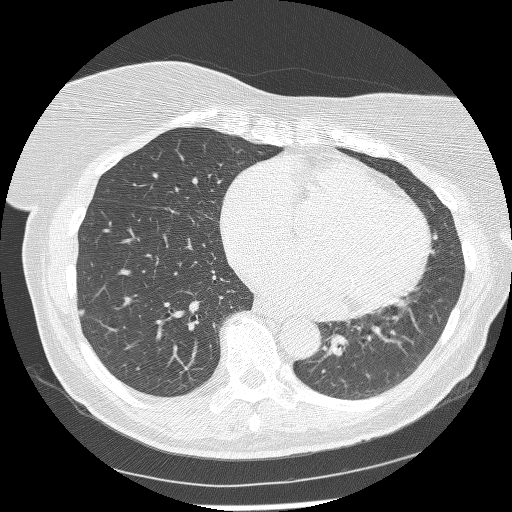
Axial chest CT slice 117 of 255 (counted from the lowest slice); 1.25 mm thick, image width 335 mm. Pulmonary nodule, outlined by two of the four readers. Box on this slice left=78, top=309, right=85, bottom=317, the union of the readers' outlines on this slice; median longest diameter on this slice 5.5 mm (readers' outlines 5.1–5.9 mm). Ratings, median across the readers with their spread, for the whole nodule: median texture 4.5/5 (readers ranged 4/5 to 5/5 (solid)); median margin 4/5 (readers ranged 3/5 to 5/5 (circumscribed)); sphericity 4/5, both readers agreeing; calcification absent, both readers agreeing; internal structure soft tissue from both readers; subtlety 3/5, both readers agreeing; malignancy likelihood 2.5/5 at the median of two readers, spread 2–3. Scale key (1–5): texture non-solid→solid, margin indistinct→circumscribed, sphericity linear→round, subtlety extremely subtle→obvious, malignancy likelihood highly unlikely→highly suspicious of cancer. Box edges are in pixels from the top-left corner of the image.
Tube voltage 120 kVp; convolution kernel BONE.